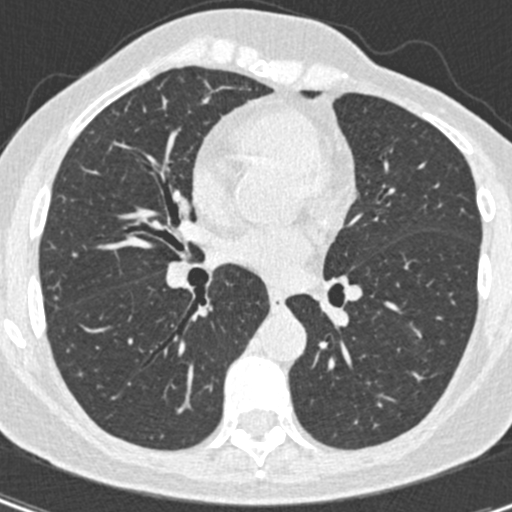
Chest CT, axial plane, 120 kVp, kernel B30f. Slice 210/408 from the bottom of the scan; thickness 0.75 mm; image width 272 mm.
Two pulmonary nodules are outlined on this slice; from the image's left to its right: (1) Pulmonary nodule outlined by one of the four readers; box left=54, top=296, right=58, bottom=301 (that reader's outline on this slice); longest diameter on this slice 2.9 mm. Ratings by that reader, for the whole nodule: texture 5/5 (solid); margin 5/5 (circumscribed); sphericity 5/5 (round); calcification absent; internal structure soft tissue; subtlety 5/5; malignancy likelihood 2/5. (2) Pulmonary nodule outlined by one of the four readers; box left=440, top=340, right=445, bottom=345 (that reader's outline on this slice); longest diameter on this slice 3.1 mm. That reader's ratings, for the whole nodule: texture 5/5 (solid); margin 5/5 (circumscribed); sphericity 5/5 (round); calcification absent; internal structure soft tissue; subtlety 5/5; malignancy likelihood 2/5. Scale key (1–5): texture non-solid→solid, margin indistinct→circumscribed, sphericity linear→round, subtlety extremely subtle→obvious, malignancy likelihood highly unlikely→highly suspicious of cancer. Box edges are in pixels from the top-left corner of the image.